Chest CT, axial plane, 120 kVp, kernel B. Slice 76/320 from the bottom of the scan; thickness 2.00 mm; image width 339 mm.
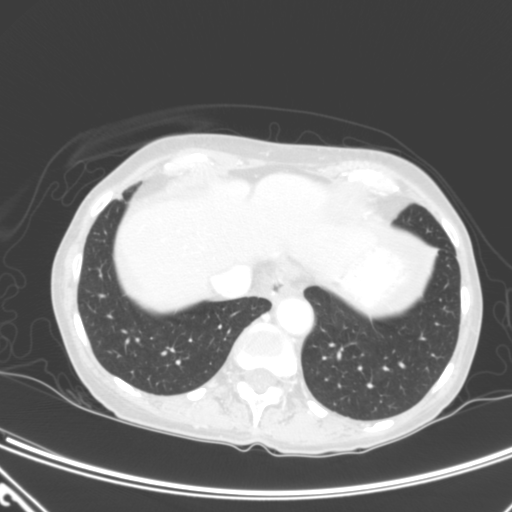
Pulmonary nodule outlined by one of the four readers; box left=115, top=193, right=123, bottom=201 (that reader's outline on this slice); longest diameter on this slice 6.6 mm. Ratings by that reader, for the whole nodule: texture 5/5 (solid); margin 4/5; sphericity 2/5; calcification absent; internal structure soft tissue; subtlety 2/5; malignancy likelihood 1/5. Scale key (1–5): texture non-solid→solid, margin indistinct→circumscribed, sphericity linear→round, subtlety extremely subtle→obvious, malignancy likelihood highly unlikely→highly suspicious of cancer. Box edges are in pixels from the top-left corner of the image.